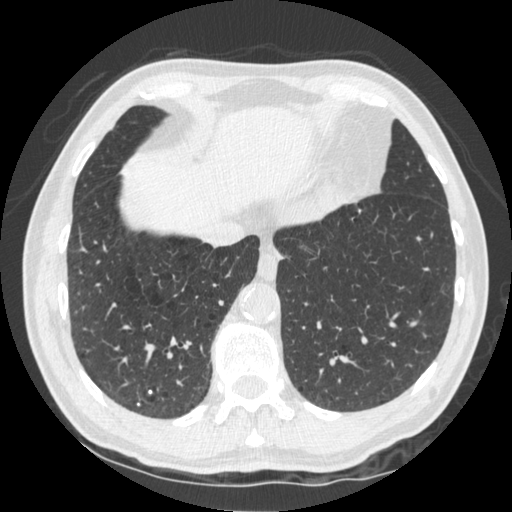
One axial slice (137 of 535, counting up from the lowest) of a chest CT acquired at 120 kVp with the STANDARD kernel; the image is 340 mm wide and the slice is 1.25 mm thick.
Pulmonary nodule outlined by two of the four readers; box left=148, top=389, right=153, bottom=395 (the union of the readers' outlines on this slice); longest diameter on this slice 4.5 mm on average over the two outlines (4.5 mm). Ratings, by the readers' most common answer with dissent counted, for the whole nodule: texture 5/5 (solid), both readers agreeing; margin 5/5 (circumscribed), both readers agreeing; sphericity 5/5 (round) from both readers; calcification solid calcification, both readers agreeing; internal structure soft tissue, both readers agreeing; subtlety split among the readers: 4/5 (one), 5/5 (one); malignancy likelihood 1/5, both readers agreeing. Scale key (1–5): texture non-solid→solid, margin indistinct→circumscribed, sphericity linear→round, subtlety extremely subtle→obvious, malignancy likelihood highly unlikely→highly suspicious of cancer. Box edges are in pixels from the top-left corner of the image.